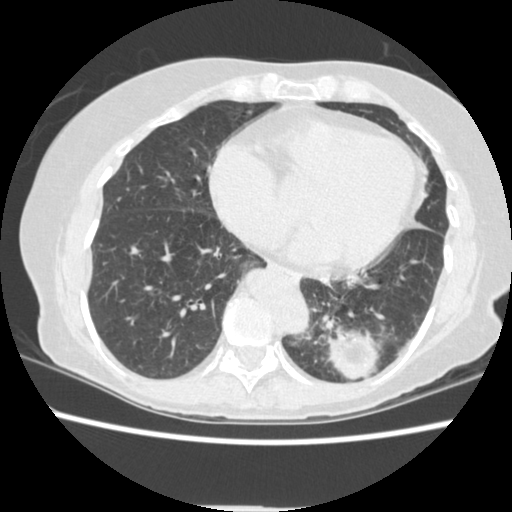
Chest CT, axial plane, 120 kVp, kernel STANDARD. Slice 114/362 from the bottom of the scan; thickness 1.25 mm; image width 320 mm.
Pulmonary nodule, outlined by one of the four readers. Box on this slice left=328, top=327, right=379, bottom=379, that reader's outline on this slice; longest diameter on this slice 34.2 mm. That reader's ratings, for the whole nodule: texture 5/5 (solid); margin 3/5; sphericity 4/5; calcification absent; internal structure soft tissue; subtlety 5/5; malignancy likelihood 4/5. Scale key (1–5): texture non-solid→solid, margin indistinct→circumscribed, sphericity linear→round, subtlety extremely subtle→obvious, malignancy likelihood highly unlikely→highly suspicious of cancer. Box edges are in pixels from the top-left corner of the image.